Axial slice 60 of 230 of a chest CT (slice 1 is the lowest), reconstructed with the BONE kernel at 120 kVp; 1.25 mm slice thickness and 375 mm image width.
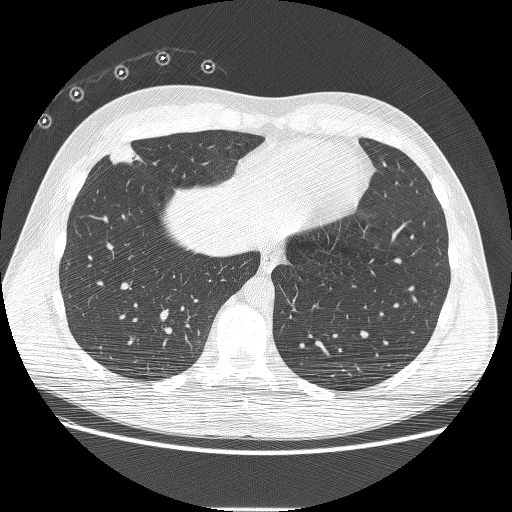
Pulmonary nodule, outlined by all four readers. Box on this slice left=108, top=143, right=139, bottom=165, the union of the readers' outlines on this slice; the four outlines give a longest diameter on this slice between 19.5 and 22.4 mm. The readers' ratings, as ranges where they differ, for the whole nodule: texture 5/5 (solid) from all four readers; margin from 3/5 to 5/5 (circumscribed) across the four readers; sphericity from 3/5 (ovoid) to 4/5 across the four readers; calcification absent, all four readers agreeing; internal structure soft tissue from all four readers; subtlety 5/5 from all four readers; malignancy likelihood 4–5/5 (the readers disagree). Scale key (1–5): texture non-solid→solid, margin indistinct→circumscribed, sphericity linear→round, subtlety extremely subtle→obvious, malignancy likelihood highly unlikely→highly suspicious of cancer. Box edges are in pixels from the top-left corner of the image.